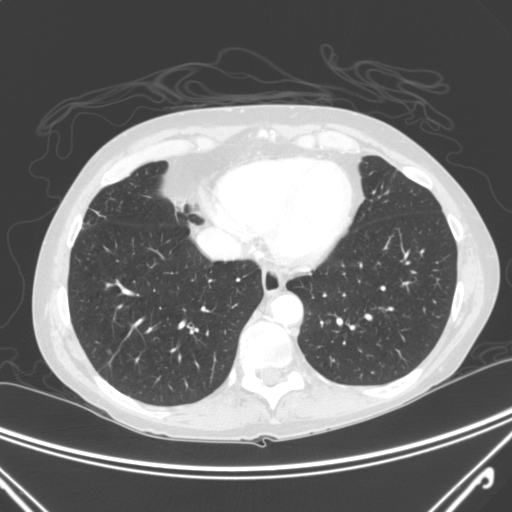
Axial chest CT slice 85 of 300 (counted from the lowest slice); tube voltage 120 kVp, convolution kernel C; slices 2.00 mm thick, image width 366 mm.
Pulmonary nodule at left=105, top=350, right=111, bottom=355 (box = the union of the readers' outlines on this slice), outlined by three of the four readers; longest diameter on this slice 4.3 mm on average over the three outlines (3.6–5.2 mm). The readers' prevailing ratings and who disagreed, for the whole nodule: texture 5/5 (solid) from all three readers; margin 4/5 by two of three readers; the rest gave 5/5 (circumscribed) (one); most readers (two of three) put sphericity at 4/5, others 5/5 (round) (one); calcification absent, all three readers agreeing; internal structure soft tissue, all three readers agreeing; subtlety 4/5 by two of three readers; the rest gave 5/5 (one); most readers (two of three) put malignancy likelihood at 3/5, others 2/5 (one). Scale key (1–5): texture non-solid→solid, margin indistinct→circumscribed, sphericity linear→round, subtlety extremely subtle→obvious, malignancy likelihood highly unlikely→highly suspicious of cancer. Box edges are in pixels from the top-left corner of the image.